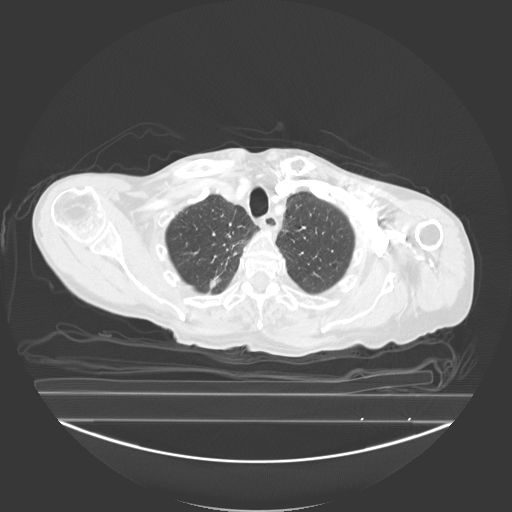
One axial slice (225 of 278, counting up from the lowest) of a chest CT acquired at 130 kVp with the B40s kernel; the image is 500 mm wide and the slice is 3.00 mm thick.
Pulmonary nodule, outlined by all four readers. Box on this slice left=209, top=277, right=221, bottom=290, the union of the readers' outlines on this slice; median longest diameter on this slice 12.2 mm (readers' outlines 8.7–14.6 mm). Median ratings and the readers' spread, for the whole nodule: median texture 4.5/5 (readers ranged 4/5 to 5/5 (solid)); margin 4/5 at the median of four readers, spread 2/5 to 4/5; sphericity 3.5/5 at the median of four readers, spread 3/5 (ovoid) to 5/5 (round); calcification absent from all four readers; internal structure soft tissue from all four readers; median subtlety 4.5/5 (readers ranged 4–5); median malignancy likelihood 3.5/5 (readers ranged 2–4). Scale key (1–5): texture non-solid→solid, margin indistinct→circumscribed, sphericity linear→round, subtlety extremely subtle→obvious, malignancy likelihood highly unlikely→highly suspicious of cancer. Box edges are in pixels from the top-left corner of the image.